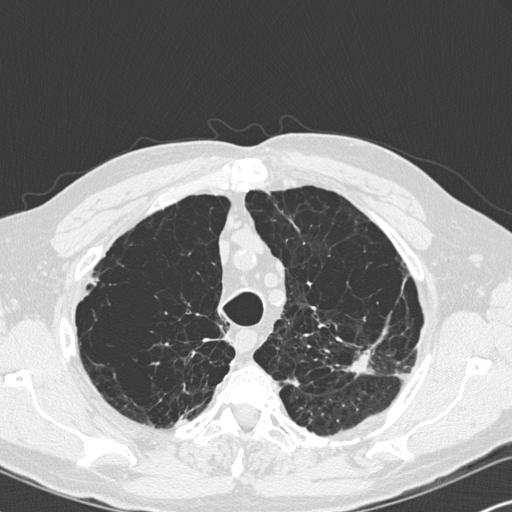
Chest CT, axial plane, 120 kVp, kernel B45f. Slice 260/347 from the bottom of the scan; thickness 1.00 mm; image width 320 mm.
Two pulmonary nodules are outlined on this slice; from the image's left to its right: (1) Pulmonary nodule, outlined by two of the four readers. Box on this slice left=284, top=378, right=300, bottom=387, the union of the readers' outlines on this slice; longest diameter on this slice 8.8 mm on average over the two outlines (7.3–10.3 mm). Ratings, by the readers' most common answer with dissent counted, for the whole nodule: texture 5/5 (solid), both readers agreeing; margin split among the readers: 2/5 (one), 4/5 (one); sphericity split among the readers: 2/5 (one), 4/5 (one); calcification absent from both readers; internal structure soft tissue, both readers agreeing; subtlety split among the readers: 4/5 (one), 5/5 (one); malignancy likelihood 3/5, both readers agreeing. (2) Pulmonary nodule, outlined by one of the four readers. Box on this slice left=342, top=348, right=375, bottom=378, that reader's outline on this slice; longest diameter on this slice 22.8 mm. Ratings by that reader, for the whole nodule: texture 5/5 (solid); margin 4/5; sphericity 3/5 (ovoid); calcification absent; internal structure soft tissue; subtlety 5/5; malignancy likelihood 4/5. Scale key (1–5): texture non-solid→solid, margin indistinct→circumscribed, sphericity linear→round, subtlety extremely subtle→obvious, malignancy likelihood highly unlikely→highly suspicious of cancer. Box edges are in pixels from the top-left corner of the image.